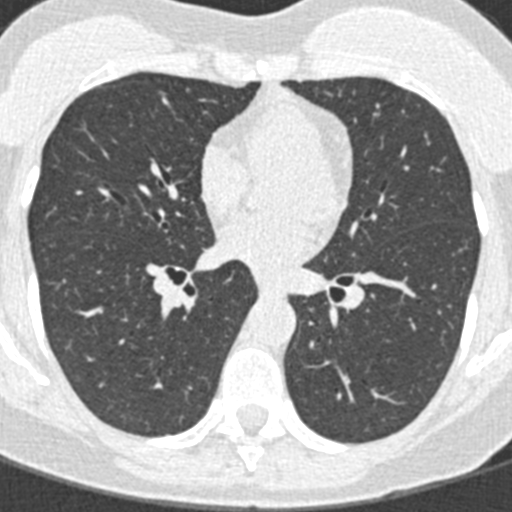
This is axial slice 174 of 376 (slice 1 is the lowest) of a chest CT; the image is 236 mm wide and the slice is 0.75 mm thick. Pulmonary nodule at left=162, top=97, right=169, bottom=105 (box = that reader's outline on this slice), outlined by one of the four readers; longest diameter on this slice 4.3 mm. That reader's ratings, for the whole nodule: texture 5/5 (solid); margin 5/5 (circumscribed); sphericity 5/5 (round); calcification absent; internal structure soft tissue; subtlety 5/5; malignancy likelihood 3/5. Scale key (1–5): texture non-solid→solid, margin indistinct→circumscribed, sphericity linear→round, subtlety extremely subtle→obvious, malignancy likelihood highly unlikely→highly suspicious of cancer. Box edges are in pixels from the top-left corner of the image.
Acquired at 120 kVp and reconstructed with the B30f kernel.